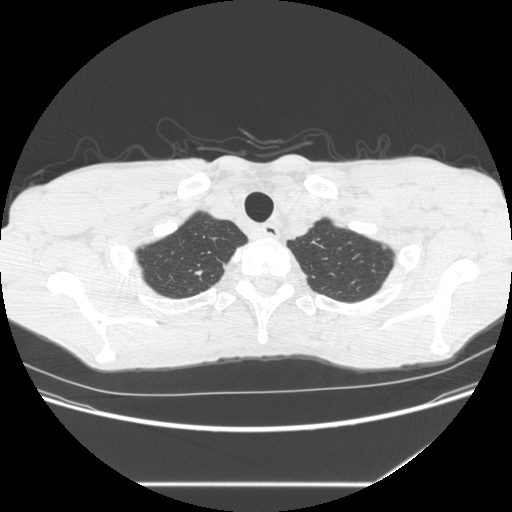
One axial slice (266 of 301, counting up from the lowest) of a chest CT acquired at 120 kVp with the STANDARD kernel; the image is 385 mm wide and the slice is 1.25 mm thick.
Pulmonary nodule outlined by three of the four readers; box left=194, top=270, right=203, bottom=276 (the union of the readers' outlines on this slice); longest diameter on this slice 6.8 mm on average over the three outlines (6.4–7.4 mm). The readers' prevailing ratings and who disagreed, for the whole nodule: most readers (two of three) put texture at 5/5 (solid), others 4/5 (one); margin 4/5 by two of three readers; the rest gave 3/5 (one); sphericity 4/5 by two of three readers; the rest gave 2/5 (one); calcification absent, all three readers agreeing; internal structure soft tissue, all three readers agreeing; most readers (two of three) put subtlety at 3/5, others 4/5 (one); malignancy likelihood 3/5 by two of three readers; the rest gave 2/5 (one). Scale key (1–5): texture non-solid→solid, margin indistinct→circumscribed, sphericity linear→round, subtlety extremely subtle→obvious, malignancy likelihood highly unlikely→highly suspicious of cancer. Box edges are in pixels from the top-left corner of the image.